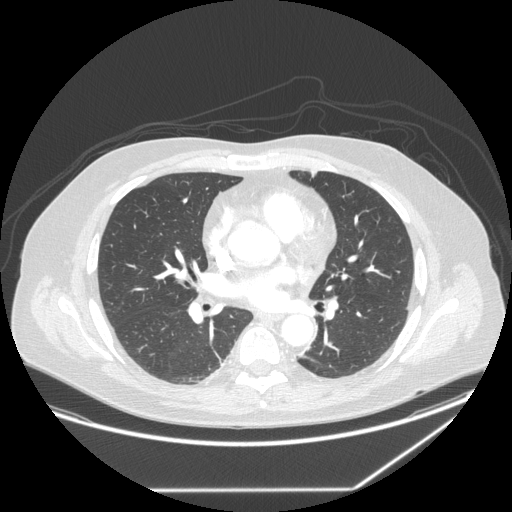
Axial chest CT slice 136 of 258 (counted from the lowest slice); tube voltage 120 kVp, convolution kernel STANDARD; slices 1.25 mm thick, image width 440 mm.
Pulmonary nodule, outlined by three of the four readers, one of them on this slice. Box on this slice left=329, top=342, right=333, bottom=345, the one reader's outline on this slice; longest diameter on this slice 3.8 mm. The readers' ratings, as ranges where they differ, for the whole nodule: texture 5/5 (solid) from all three readers; margin 5/5 (circumscribed), all three readers agreeing; sphericity 5/5 (round), all three readers agreeing; calcification absent from all three readers; internal structure soft tissue, all three readers agreeing; subtlety 2–4/5 (the readers disagree); malignancy likelihood from 2/5 to 3/5 across the three readers. Scale key (1–5): texture non-solid→solid, margin indistinct→circumscribed, sphericity linear→round, subtlety extremely subtle→obvious, malignancy likelihood highly unlikely→highly suspicious of cancer. Box edges are in pixels from the top-left corner of the image.